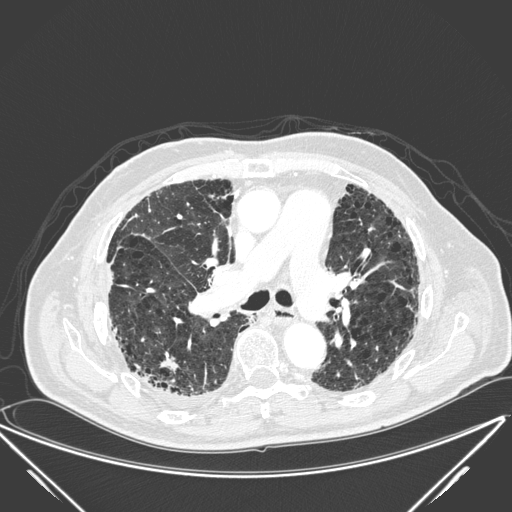
Chest CT, axial plane, 120 kVp, kernel D. Slice 140/278 from the bottom of the scan; thickness 1.00 mm; image width 416 mm.
Pulmonary nodule at left=159, top=352, right=180, bottom=374 (box = the union of the readers' outlines on this slice), outlined by all four readers; longest diameter on this slice 16.6 mm on average over the four outlines (13.4–19.6 mm). Ratings, by the readers' most common answer with dissent counted, for the whole nodule: texture 5/5 (solid) from all four readers; margin split among the readers: 1/5 (indistinct) (one), 2/5 (one), 3/5 (one), 5/5 (circumscribed) (one); sphericity 2/5 by three of four readers; the rest gave 5/5 (round) (one); calcification absent from all four readers; internal structure soft tissue, all four readers agreeing; subtlety split among the readers: 4/5 (two), 5/5 (two); malignancy likelihood 5/5 by two of four readers; the rest gave 3/5 (one), 4/5 (one). Scale key (1–5): texture non-solid→solid, margin indistinct→circumscribed, sphericity linear→round, subtlety extremely subtle→obvious, malignancy likelihood highly unlikely→highly suspicious of cancer. Box edges are in pixels from the top-left corner of the image.